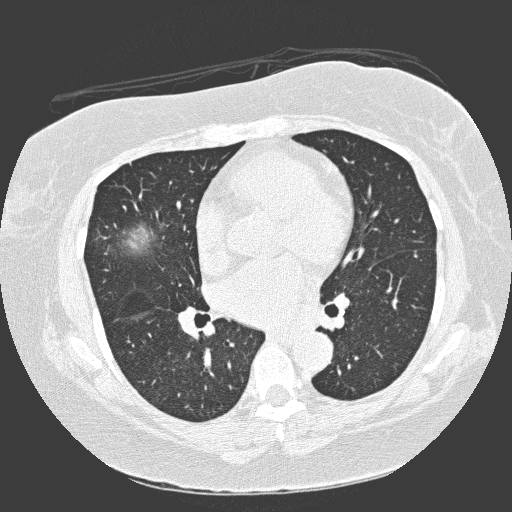
Chest CT, axial plane, 120 kVp, kernel D. Slice 166/300 from the bottom of the scan; thickness 1.00 mm; image width 335 mm.
Pulmonary nodule at left=412, top=253, right=418, bottom=259 (box = the union of the readers' outlines on this slice), outlined by all four readers; longest diameter on this slice 1.9–4.4 mm across the four outlines. Ratings across the readers, for the whole nodule: texture 5/5 (solid) from all four readers; margin from 4/5 to 5/5 (circumscribed) across the four readers; sphericity from 3/5 (ovoid) to 5/5 (round) across the four readers; calcification: absent (three), solid calcification (one); internal structure soft tissue, all four readers agreeing; subtlety from 3/5 to 5/5 across the four readers; malignancy likelihood 1–3/5 (the readers disagree). Scale key (1–5): texture non-solid→solid, margin indistinct→circumscribed, sphericity linear→round, subtlety extremely subtle→obvious, malignancy likelihood highly unlikely→highly suspicious of cancer. Box edges are in pixels from the top-left corner of the image.